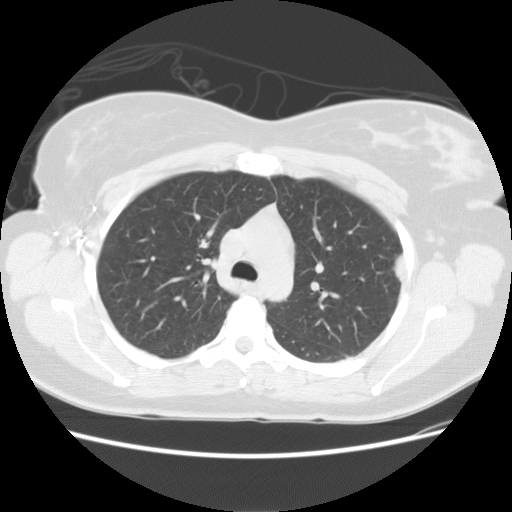
One axial slice (94 of 127, counting up from the lowest) of a chest CT acquired at 120 kVp with the STANDARD kernel; the image is 360 mm wide and the slice is 2.50 mm thick.
Pulmonary nodule outlined by all four readers; box left=392, top=253, right=406, bottom=283 (the union of the readers' outlines on this slice); longest diameter on this slice 19.7–21.1 mm across the four outlines. The readers' ratings, as ranges where they differ, for the whole nodule: texture 5/5 (solid) from all four readers; margin from 4/5 to 5/5 (circumscribed) across the four readers; sphericity from 3/5 (ovoid) to 5/5 (round) across the four readers; calcification absent from all four readers; internal structure soft tissue, all four readers agreeing; subtlety 5/5 from all four readers; malignancy likelihood 3–5/5 (the readers disagree). Scale key (1–5): texture non-solid→solid, margin indistinct→circumscribed, sphericity linear→round, subtlety extremely subtle→obvious, malignancy likelihood highly unlikely→highly suspicious of cancer. Box edges are in pixels from the top-left corner of the image.